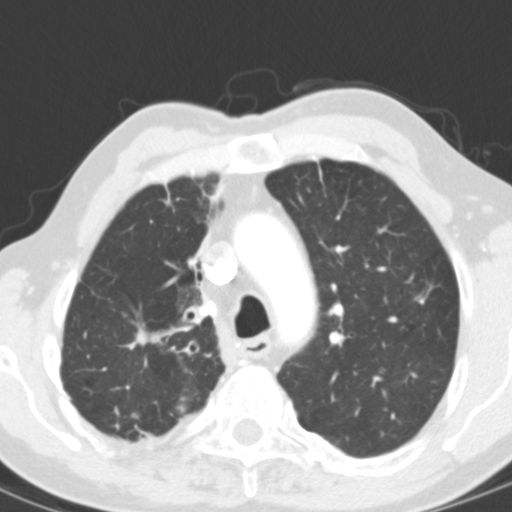
Axial chest CT slice 94 of 127 (counted from the lowest slice); 3.00 mm thick, image width 275 mm. Two pulmonary nodules are outlined on this slice; from the image's left to its right: (1) Pulmonary nodule, outlined by two of the four readers. Box on this slice left=132, top=413, right=138, bottom=418, the union of the readers' outlines on this slice; longest diameter on this slice 3.9 mm on average over the two outlines (3.9 mm). The readers' prevailing ratings and who disagreed, for the whole nodule: texture 5/5 (solid), both readers agreeing; margin split among the readers: 4/5 (one), 5/5 (circumscribed) (one); sphericity 3/5 (ovoid), both readers agreeing; calcification absent from both readers; internal structure soft tissue, both readers agreeing; subtlety 4/5, both readers agreeing; malignancy likelihood split among the readers: 1/5 (one), 3/5 (one). (2) Pulmonary nodule outlined by one of the four readers; box left=136, top=327, right=149, bottom=346 (that reader's outline on this slice); longest diameter on this slice 10.7 mm. Ratings by that reader, for the whole nodule: texture 5/5 (solid); margin 2/5; sphericity 3/5 (ovoid); calcification absent; internal structure soft tissue; subtlety 4/5; malignancy likelihood 3/5. Scale key (1–5): texture non-solid→solid, margin indistinct→circumscribed, sphericity linear→round, subtlety extremely subtle→obvious, malignancy likelihood highly unlikely→highly suspicious of cancer. Box edges are in pixels from the top-left corner of the image.
Scan settings: 120 kVp, B31f reconstruction kernel.